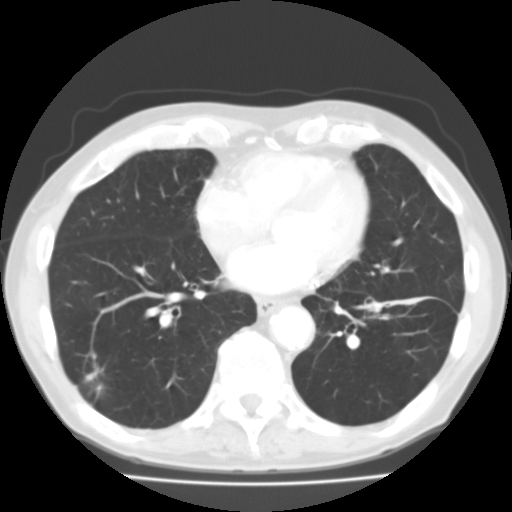
Axial chest CT slice 54 of 129 (counted from the lowest slice); tube voltage 135 kVp, convolution kernel FC01; slices 3.00 mm thick, image width 339 mm.
Pulmonary nodule outlined by two of the four readers; box left=81, top=360, right=107, bottom=402 (the union of the readers' outlines on this slice); longest diameter on this slice 26.0–27.9 mm across the two outlines. Ratings across the readers, for the whole nodule: texture from 3/5 (part-solid) to 4/5 across the two readers; margin from 1/5 (indistinct) to 4/5 across the two readers; sphericity from 3/5 (ovoid) to 5/5 (round) across the two readers; calcification absent from both readers; internal structure soft tissue from both readers; subtlety 5/5, both readers agreeing; malignancy likelihood from 3/5 to 4/5 across the two readers. Scale key (1–5): texture non-solid→solid, margin indistinct→circumscribed, sphericity linear→round, subtlety extremely subtle→obvious, malignancy likelihood highly unlikely→highly suspicious of cancer. Box edges are in pixels from the top-left corner of the image.